Axial chest CT slice 70 of 114 (counted from the lowest slice); tube voltage 135 kVp, convolution kernel FC01; slices 3.00 mm thick, image width 364 mm.
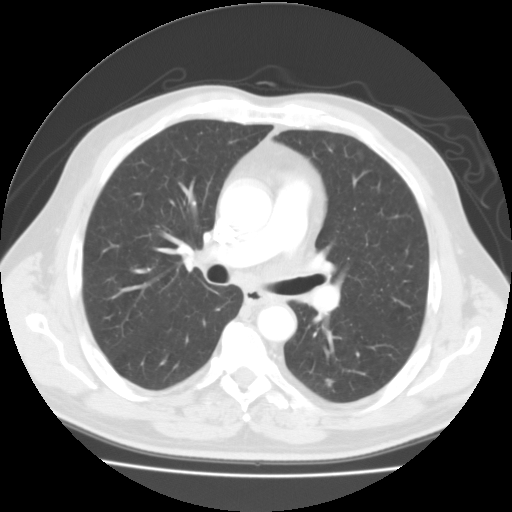
Pulmonary nodule outlined by three of the four readers; box left=325, top=378, right=334, bottom=388 (the union of the readers' outlines on this slice); the three outlines give a longest diameter on this slice between 7.1 and 7.7 mm. The readers' ratings, as ranges where they differ, for the whole nodule: texture from 3/5 (part-solid) to 5/5 (solid) across the three readers; margin from 3/5 to 5/5 (circumscribed) across the three readers; sphericity from 3/5 (ovoid) to 5/5 (round) across the three readers; calcification absent, all three readers agreeing; internal structure soft tissue from all three readers; subtlety rated between 2 and 4 out of 5 by the three readers; malignancy likelihood rated between 2 and 3 out of 5 by the three readers. Scale key (1–5): texture non-solid→solid, margin indistinct→circumscribed, sphericity linear→round, subtlety extremely subtle→obvious, malignancy likelihood highly unlikely→highly suspicious of cancer. Box edges are in pixels from the top-left corner of the image.